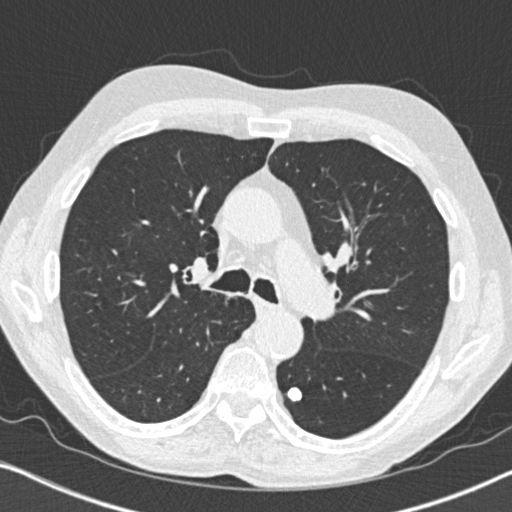
Chest CT, axial plane, 120 kVp, kernel B31f. Slice 502/764 from the bottom of the scan; thickness 1.00 mm; image width 331 mm.
Pulmonary nodule at left=287, top=386, right=304, bottom=403 (box = the union of the readers' outlines on this slice), outlined by all four readers; median longest diameter on this slice 10.5 mm (readers' outlines 9.9–11.9 mm). Median ratings and the readers' spread, for the whole nodule: texture 5/5 (solid), all four readers agreeing; margin 5/5 (circumscribed), all four readers agreeing; median sphericity 5/5 (round) (readers ranged 4/5 to 5/5 (round)); calcification solid calcification from all four readers; internal structure soft tissue from all four readers; subtlety 5/5, all four readers agreeing; malignancy likelihood 1/5, all four readers agreeing. Scale key (1–5): texture non-solid→solid, margin indistinct→circumscribed, sphericity linear→round, subtlety extremely subtle→obvious, malignancy likelihood highly unlikely→highly suspicious of cancer. Box edges are in pixels from the top-left corner of the image.